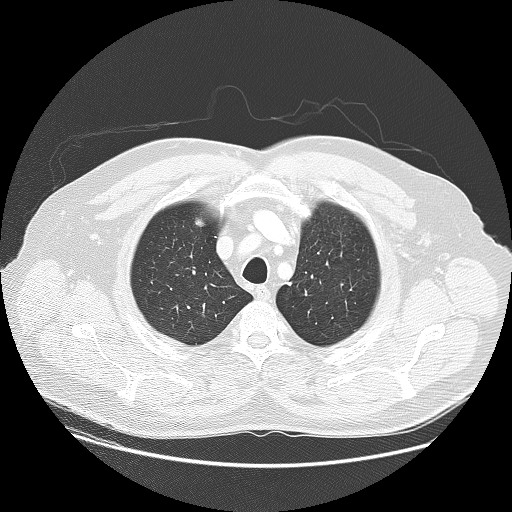
Chest CT, axial plane, 120 kVp, kernel LUNG. Slice 113/133 from the bottom of the scan; thickness 2.50 mm; image width 420 mm.
Pulmonary nodule at left=285, top=281, right=293, bottom=287 (box = the union of the readers' outlines on this slice), outlined by all four readers; the four outlines give a longest diameter on this slice between 4.8 and 7.3 mm. Ratings across the readers, for the whole nodule: texture 5/5 (solid) from all four readers; margin from 4/5 to 5/5 (circumscribed) across the four readers; sphericity from 2/5 to 5/5 (round) across the four readers; calcification solid calcification from all four readers; internal structure soft tissue from all four readers; subtlety rated between 3 and 5 out of 5 by the four readers; malignancy likelihood 1/5 from all four readers. Scale key (1–5): texture non-solid→solid, margin indistinct→circumscribed, sphericity linear→round, subtlety extremely subtle→obvious, malignancy likelihood highly unlikely→highly suspicious of cancer. Box edges are in pixels from the top-left corner of the image.